One axial slice (76 of 100, counting up from the lowest) of a chest CT acquired at 135 kVp with the FC01 kernel; the image is 276 mm wide and the slice is 3.00 mm thick.
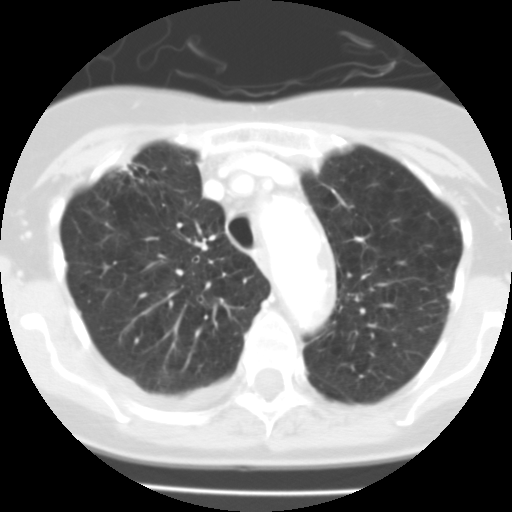
Two pulmonary nodules are outlined on this slice; from the image's left to its right: (1) Pulmonary nodule at left=118, top=161, right=133, bottom=176 (box = the one reader's outline on this slice), outlined by all four readers, one of them on this slice; longest diameter on this slice 9.3 mm. Ratings across the readers, for the whole nodule: texture from 4/5 to 5/5 (solid) across the four readers; margin from 1/5 (indistinct) to 4/5 across the four readers; sphericity from 3/5 (ovoid) to 5/5 (round) across the four readers; calcification absent, all four readers agreeing; internal structure soft tissue from all four readers; subtlety 5/5, all four readers agreeing; malignancy likelihood rated between 4 and 5 out of 5 by the four readers. (2) Pulmonary nodule, outlined by two of the four readers. Box on this slice left=446, top=293, right=451, bottom=300, the union of the readers' outlines on this slice; median longest diameter on this slice 4.1 mm (readers' outlines 3.9–4.4 mm). Ratings, median across the readers with their spread, for the whole nodule: texture 5/5 (solid), both readers agreeing; median margin 4.5/5 (readers ranged 4/5 to 5/5 (circumscribed)); median sphericity 3.5/5 (readers ranged 2/5 to 5/5 (round)); calcification absent, both readers agreeing; internal structure soft tissue from both readers; subtlety 3.5/5 at the median of two readers, spread 3–4; median malignancy likelihood 2.5/5 (readers ranged 2–3). Scale key (1–5): texture non-solid→solid, margin indistinct→circumscribed, sphericity linear→round, subtlety extremely subtle→obvious, malignancy likelihood highly unlikely→highly suspicious of cancer. Box edges are in pixels from the top-left corner of the image.